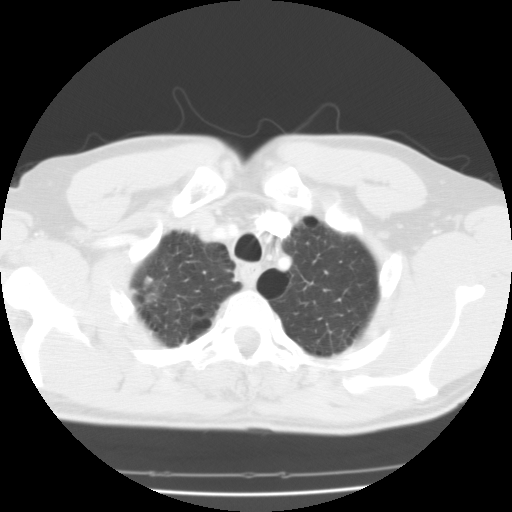
Axial chest CT slice 89 of 102 (counted from the lowest slice); 3.00 mm thick, image width 331 mm. Pulmonary nodule outlined by two of the four readers; box left=141, top=274, right=164, bottom=304 (the union of the readers' outlines on this slice); median longest diameter on this slice 19.8 mm (readers' outlines 19.7–20.0 mm). Median ratings and the readers' spread, for the whole nodule: texture 5/5 (solid), both readers agreeing; median margin 2.5/5 (readers ranged 1/5 (indistinct) to 4/5); median sphericity 3.5/5 (readers ranged 3/5 (ovoid) to 4/5); calcification absent from both readers; internal structure soft tissue from both readers; median subtlety 4/5 (readers ranged 3–5); median malignancy likelihood 2.5/5 (readers ranged 1–4). Scale key (1–5): texture non-solid→solid, margin indistinct→circumscribed, sphericity linear→round, subtlety extremely subtle→obvious, malignancy likelihood highly unlikely→highly suspicious of cancer. Box edges are in pixels from the top-left corner of the image.
Tube voltage 135 kVp; convolution kernel FC01.